Axial slice 107 of 280 of a chest CT (slice 1 is the lowest), reconstructed with the D kernel at 120 kVp; 1.00 mm slice thickness and 341 mm image width.
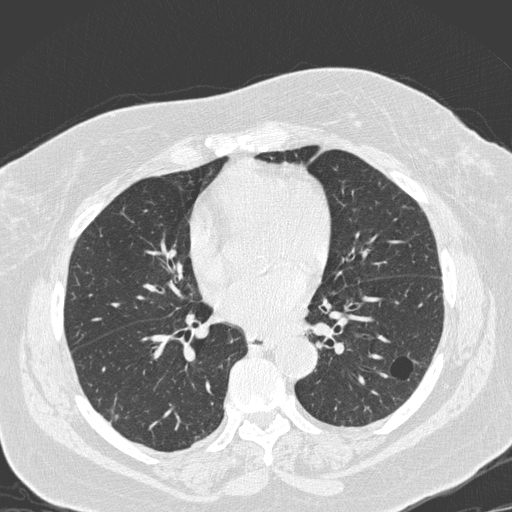
Two pulmonary nodules on this slice, listed from the image's left to its right. (1) Pulmonary nodule, outlined by two of the four readers, one of them on this slice. Box on this slice left=108, top=408, right=119, bottom=421, the one reader's outline on this slice; longest diameter on this slice 9.3 mm. Ratings, median across the readers with their spread, for the whole nodule: texture 1/5 (non-solid) from both readers; margin 2/5, both readers agreeing; sphericity 4/5 at the median of two readers, spread 3/5 (ovoid) to 5/5 (round); calcification absent, both readers agreeing; internal structure soft tissue from both readers; subtlety 2.5/5 at the median of two readers, spread 1–4; median malignancy likelihood 2.5/5 (readers ranged 2–3). (2) Pulmonary nodule, outlined by two of the four readers. Box on this slice left=168, top=250, right=176, bottom=258, the union of the readers' outlines on this slice; longest diameter on this slice 5.7 mm on average over the two outlines (5.4–6.0 mm). The readers' prevailing ratings and who disagreed, for the whole nodule: texture 5/5 (solid), both readers agreeing; margin 5/5 (circumscribed), both readers agreeing; sphericity split among the readers: 4/5 (one), 5/5 (round) (one); calcification absent, both readers agreeing; internal structure soft tissue, both readers agreeing; subtlety 3/5, both readers agreeing; malignancy likelihood split among the readers: 2/5 (one), 3/5 (one). Scale key (1–5): texture non-solid→solid, margin indistinct→circumscribed, sphericity linear→round, subtlety extremely subtle→obvious, malignancy likelihood highly unlikely→highly suspicious of cancer. Box edges are in pixels from the top-left corner of the image.